Chest CT, axial plane, 120 kVp, kernel B30f. Slice 205/493 from the bottom of the scan; thickness 0.75 mm; image width 390 mm.
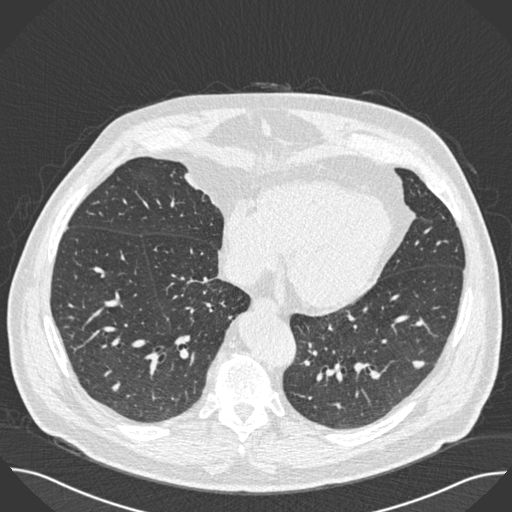
Pulmonary nodule outlined by all four readers; box left=412, top=361, right=425, bottom=369 (the union of the readers' outlines on this slice); longest diameter on this slice 9.3 mm on average over the four outlines (8.7–10.2 mm). Ratings, by the readers' most common answer with dissent counted, for the whole nodule: texture 5/5 (solid), all four readers agreeing; margin split among the readers: 4/5 (two), 5/5 (circumscribed) (two); sphericity 3/5 (ovoid), all four readers agreeing; calcification absent by three of four readers, solid calcification (one); internal structure soft tissue, all four readers agreeing; subtlety 4/5 by two of four readers; the rest gave 3/5 (one), 5/5 (one); most readers (three of four) put malignancy likelihood at 3/5, others 2/5 (one). Scale key (1–5): texture non-solid→solid, margin indistinct→circumscribed, sphericity linear→round, subtlety extremely subtle→obvious, malignancy likelihood highly unlikely→highly suspicious of cancer. Box edges are in pixels from the top-left corner of the image.